Chest CT, axial plane, 120 kVp, kernel STANDARD. Slice 298/413 from the bottom of the scan; thickness 1.25 mm; image width 360 mm.
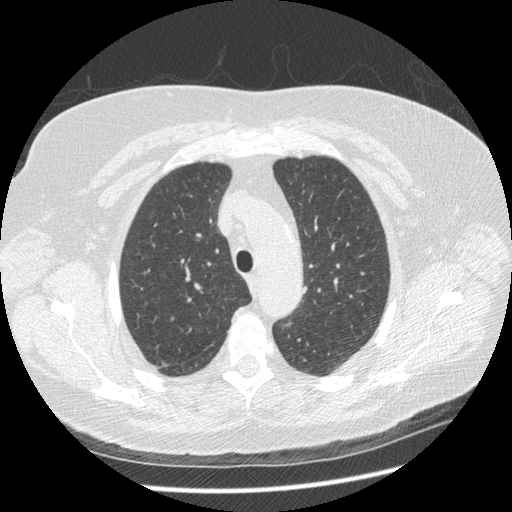
Pulmonary nodule outlined by two of the four readers, one of them on this slice; box left=160, top=359, right=169, bottom=367 (the one reader's outline on this slice); longest diameter on this slice 7.6 mm. Ratings, by the readers' most common answer with dissent counted, for the whole nodule: texture 5/5 (solid) from both readers; margin split among the readers: 3/5 (one), 4/5 (one); sphericity split among the readers: 2/5 (one), 3/5 (ovoid) (one); calcification absent, both readers agreeing; internal structure soft tissue, both readers agreeing; subtlety split among the readers: 3/5 (one), 4/5 (one); malignancy likelihood split among the readers: 3/5 (one), 5/5 (one). Scale key (1–5): texture non-solid→solid, margin indistinct→circumscribed, sphericity linear→round, subtlety extremely subtle→obvious, malignancy likelihood highly unlikely→highly suspicious of cancer. Box edges are in pixels from the top-left corner of the image.